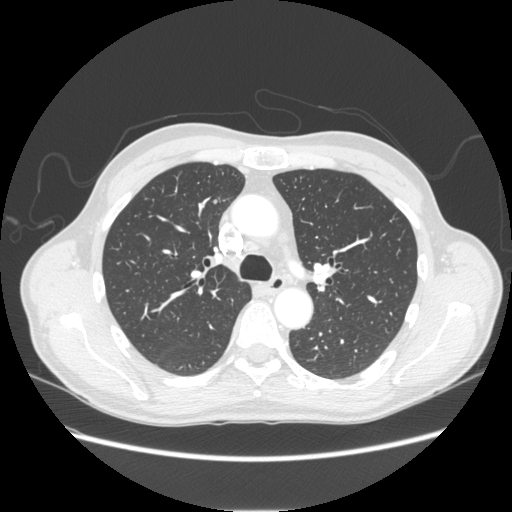
Axial chest CT slice 163 of 253 (counted from the lowest slice); tube voltage 120 kVp, convolution kernel STANDARD; slices 1.25 mm thick, image width 380 mm.
Pulmonary nodule outlined by three of the four readers; box left=213, top=199, right=218, bottom=204 (the union of the readers' outlines on this slice); median longest diameter on this slice 4.0 mm (readers' outlines 3.7–4.0 mm). Median ratings and the readers' spread, for the whole nodule: texture 5/5 (solid) from all three readers; margin 5/5 (circumscribed) from all three readers; sphericity 5/5 (round) at the median of three readers, spread 3/5 (ovoid) to 5/5 (round); calcification absent, all three readers agreeing; internal structure soft tissue, all three readers agreeing; subtlety 3/5 at the median of three readers, spread 2–3; median malignancy likelihood 3/5 (readers ranged 2–3). Scale key (1–5): texture non-solid→solid, margin indistinct→circumscribed, sphericity linear→round, subtlety extremely subtle→obvious, malignancy likelihood highly unlikely→highly suspicious of cancer. Box edges are in pixels from the top-left corner of the image.